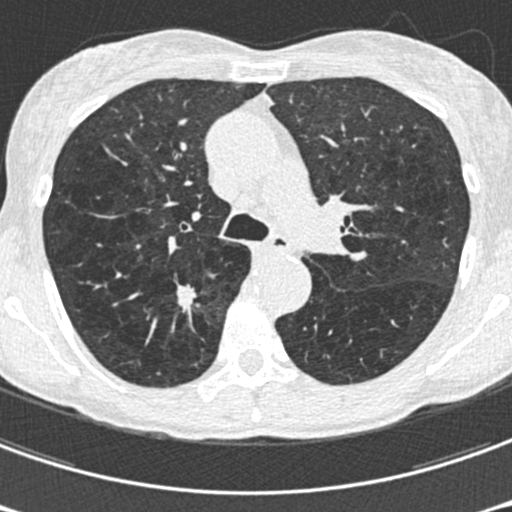
Axial chest CT slice 409 of 633 (counted from the lowest slice); tube voltage 120 kVp, convolution kernel B30f; slices 0.60 mm thick, image width 277 mm.
Pulmonary nodule outlined by all four readers; box left=176, top=284, right=197, bottom=322 (the union of the readers' outlines on this slice); longest diameter on this slice 13.9–20.5 mm across the four outlines. Ratings across the readers, for the whole nodule: texture 5/5 (solid) from all four readers; margin from 1/5 (indistinct) to 3/5 across the four readers; sphericity from 2/5 to 4/5 across the four readers; calcification absent, all four readers agreeing; internal structure soft tissue from all four readers; subtlety from 4/5 to 5/5 across the four readers; malignancy likelihood 4–5/5 (the readers disagree). Scale key (1–5): texture non-solid→solid, margin indistinct→circumscribed, sphericity linear→round, subtlety extremely subtle→obvious, malignancy likelihood highly unlikely→highly suspicious of cancer. Box edges are in pixels from the top-left corner of the image.